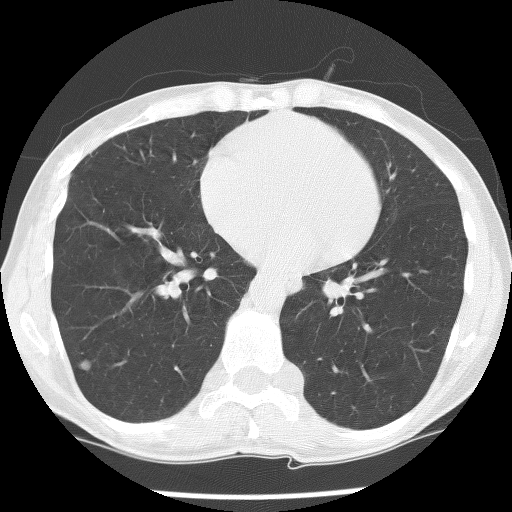
One axial slice (57 of 135, counting up from the lowest) of a chest CT acquired at 140 kVp with the BONE kernel; the image is 285 mm wide and the slice is 2.50 mm thick.
Pulmonary nodule, outlined by three of the four readers. Box on this slice left=78, top=358, right=91, bottom=371, the union of the readers' outlines on this slice; longest diameter on this slice 6.8 mm on average over the three outlines (5.5–8.2 mm). Ratings, by the readers' most common answer with dissent counted, for the whole nodule: texture 5/5 (solid) by two of three readers; the rest gave 3/5 (part-solid) (one); most readers (two of three) put margin at 5/5 (circumscribed), others 3/5 (one); sphericity 3/5 (ovoid) by two of three readers; the rest gave 4/5 (one); calcification absent from all three readers; internal structure soft tissue from all three readers; most readers (two of three) put subtlety at 5/5, others 4/5 (one); malignancy likelihood split among the readers: 3/5 (one), 4/5 (one), 5/5 (one). Scale key (1–5): texture non-solid→solid, margin indistinct→circumscribed, sphericity linear→round, subtlety extremely subtle→obvious, malignancy likelihood highly unlikely→highly suspicious of cancer. Box edges are in pixels from the top-left corner of the image.